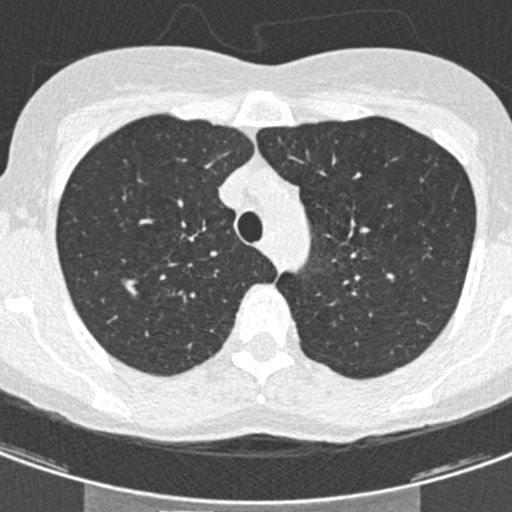
Axial slice 332 of 429 of a chest CT (slice 1 is the lowest), reconstructed with the B30f kernel at 120 kVp; 0.75 mm slice thickness and 275 mm image width.
Pulmonary nodule at left=121, top=279, right=138, bottom=299 (box = the union of the readers' outlines on this slice), outlined by all four readers; the four outlines give a longest diameter on this slice between 10.4 and 12.7 mm. The readers' ratings, as ranges where they differ, for the whole nodule: texture from 3/5 (part-solid) to 4/5 across the four readers; margin from 1/5 (indistinct) to 4/5 across the four readers; sphericity from 2/5 to 5/5 (round) across the four readers; calcification absent from all four readers; internal structure soft tissue from all four readers; subtlety rated between 3 and 5 out of 5 by the four readers; malignancy likelihood from 3/5 to 4/5 across the four readers. Scale key (1–5): texture non-solid→solid, margin indistinct→circumscribed, sphericity linear→round, subtlety extremely subtle→obvious, malignancy likelihood highly unlikely→highly suspicious of cancer. Box edges are in pixels from the top-left corner of the image.